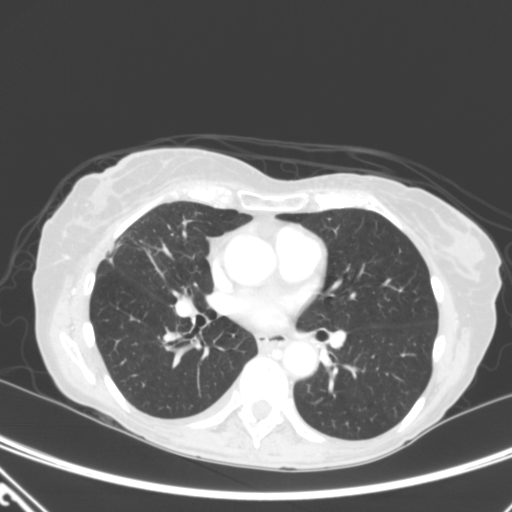
Axial chest CT slice 174 of 320 (counted from the lowest slice); tube voltage 120 kVp, convolution kernel B; slices 2.00 mm thick, image width 339 mm.
Pulmonary nodule at left=106, top=242, right=120, bottom=255 (box = the union of the readers' outlines on this slice), outlined by all four readers, three of them on this slice; median longest diameter on this slice 4.8 mm (readers' outlines 3.6–11.8 mm). Median ratings and the readers' spread, for the whole nodule: texture 5/5 (solid), all four readers agreeing; margin 4/5 at the median of four readers, spread 3/5 to 5/5 (circumscribed); median sphericity 3.5/5 (readers ranged 3/5 (ovoid) to 5/5 (round)); calcification absent, all four readers agreeing; internal structure soft tissue from all four readers; subtlety 5/5, all four readers agreeing; malignancy likelihood 4.5/5 at the median of four readers, spread 2–5. Scale key (1–5): texture non-solid→solid, margin indistinct→circumscribed, sphericity linear→round, subtlety extremely subtle→obvious, malignancy likelihood highly unlikely→highly suspicious of cancer. Box edges are in pixels from the top-left corner of the image.